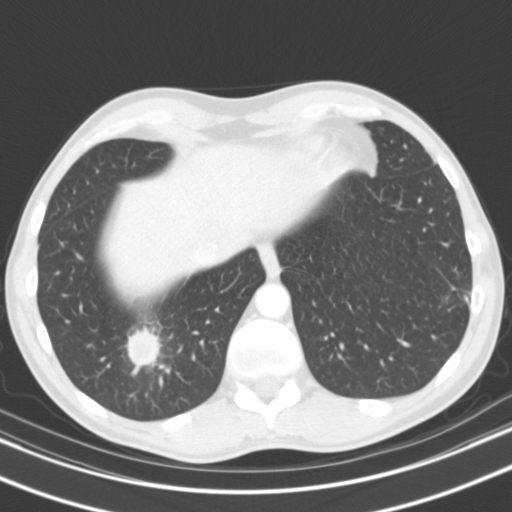
Slice 32/119 of a chest CT, counting up from the lowest; image width 333 mm, slice thickness 3.00 mm. Two pulmonary nodules are outlined on this slice; from the image's left to its right: (1) Pulmonary nodule outlined by all four readers; box left=127, top=325, right=161, bottom=374 (the union of the readers' outlines on this slice); longest diameter on this slice 29.0 mm on average over the four outlines (27.1–32.0 mm). The readers' prevailing ratings and who disagreed, for the whole nodule: texture 5/5 (solid) by three of four readers; the rest gave 4/5 (one); margin 4/5 by two of four readers; the rest gave 2/5 (one), 3/5 (one); sphericity 5/5 (round) from all four readers; calcification absent from all four readers; internal structure soft tissue from all four readers; subtlety 5/5 from all four readers; malignancy likelihood 5/5 by two of four readers; the rest gave 2/5 (one), 4/5 (one). (2) Pulmonary nodule, outlined by all four readers, two of them on this slice. Box on this slice left=461, top=291, right=471, bottom=304, the union of the readers' outlines on this slice; median longest diameter on this slice 7.0 mm (readers' outlines 3.8–10.3 mm). Median ratings and the readers' spread, for the whole nodule: texture 4.5/5 at the median of four readers, spread 4/5 to 5/5 (solid); median margin 4/5 (readers ranged 2/5 to 4/5); median sphericity 3.5/5 (readers ranged 3/5 (ovoid) to 5/5 (round)); calcification absent from all four readers; internal structure soft tissue from all four readers; median subtlety 5/5 (readers ranged 4–5); malignancy likelihood 3.5/5 at the median of four readers, spread 2–5. Scale key (1–5): texture non-solid→solid, margin indistinct→circumscribed, sphericity linear→round, subtlety extremely subtle→obvious, malignancy likelihood highly unlikely→highly suspicious of cancer. Box edges are in pixels from the top-left corner of the image.
Tube voltage 130 kVp; convolution kernel B31s.